Chest CT, axial plane, 135 kVp, kernel FC01. Slice 64/124 from the bottom of the scan; thickness 3.00 mm; image width 437 mm.
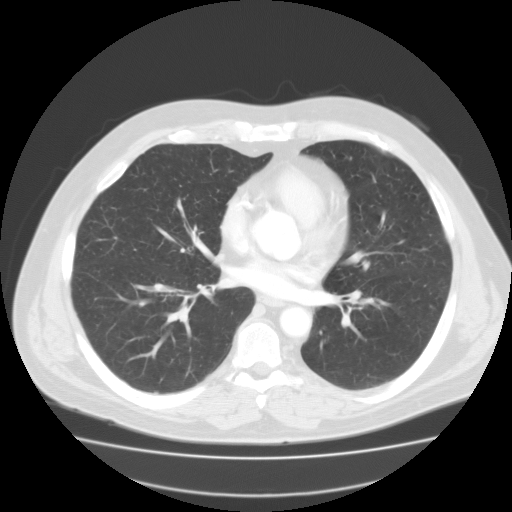
None of the four readers outlined a nodule of 3 mm or more on this slice.